One axial slice (85 of 131, counting up from the lowest) of a chest CT acquired at 120 kVp with the B31f kernel; the image is 369 mm wide and the slice is 3.00 mm thick.
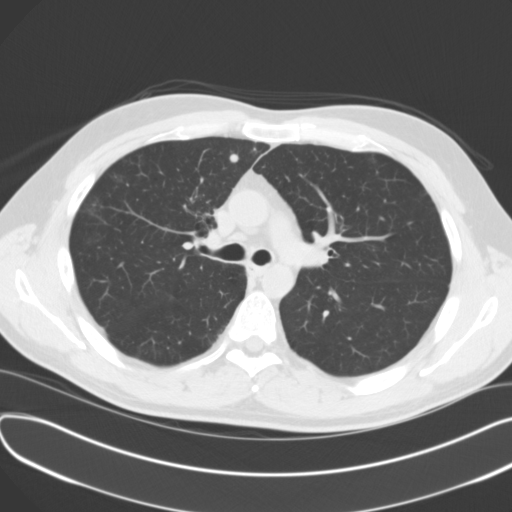
Pulmonary nodule outlined by all four readers; box left=229, top=153, right=239, bottom=163 (the union of the readers' outlines on this slice); longest diameter on this slice 7.2 mm on average over the four outlines (6.2–8.2 mm). Ratings, by the readers' most common answer with dissent counted, for the whole nodule: texture 5/5 (solid) from all four readers; margin 5/5 (circumscribed) by three of four readers; the rest gave 3/5 (one); most readers (three of four) put sphericity at 5/5 (round), others 3/5 (ovoid) (one); calcification absent, all four readers agreeing; internal structure soft tissue, all four readers agreeing; subtlety split among the readers: 2/5 (one), 3/5 (one), 4/5 (one), 5/5 (one); malignancy likelihood 3/5 by two of four readers; the rest gave 1/5 (one), 2/5 (one). Scale key (1–5): texture non-solid→solid, margin indistinct→circumscribed, sphericity linear→round, subtlety extremely subtle→obvious, malignancy likelihood highly unlikely→highly suspicious of cancer. Box edges are in pixels from the top-left corner of the image.